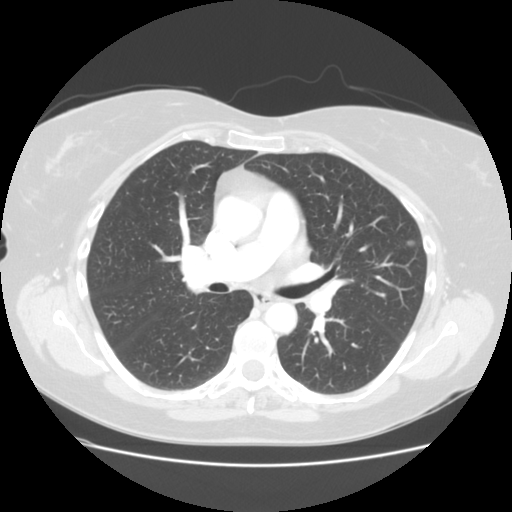
Axial chest CT slice 85 of 131 (counted from the lowest slice); tube voltage 120 kVp, convolution kernel STANDARD; slices 2.50 mm thick, image width 360 mm.
Pulmonary nodule outlined by all four readers, three of them on this slice; box left=406, top=240, right=415, bottom=247 (the union of the readers' outlines on this slice); the three outlines give a longest diameter on this slice between 4.7 and 6.7 mm. The readers' ratings, as ranges where they differ, for the whole nodule: texture 5/5 (solid) from all four readers; margin from 4/5 to 5/5 (circumscribed) across the four readers; sphericity from 4/5 to 5/5 (round) across the four readers; calcification absent, all four readers agreeing; internal structure soft tissue from all four readers; subtlety from 3/5 to 5/5 across the four readers; malignancy likelihood 2–4/5 (the readers disagree). Scale key (1–5): texture non-solid→solid, margin indistinct→circumscribed, sphericity linear→round, subtlety extremely subtle→obvious, malignancy likelihood highly unlikely→highly suspicious of cancer. Box edges are in pixels from the top-left corner of the image.